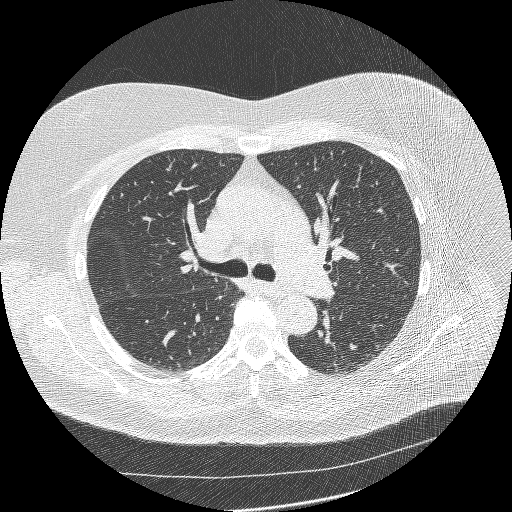
This is axial slice 154 of 231 (slice 1 is the lowest) of a chest CT; the image is 360 mm wide and the slice is 1.25 mm thick. This slice carries no reader outline of a nodule 3 mm or larger.
Tube voltage 120 kVp; convolution kernel BONE.